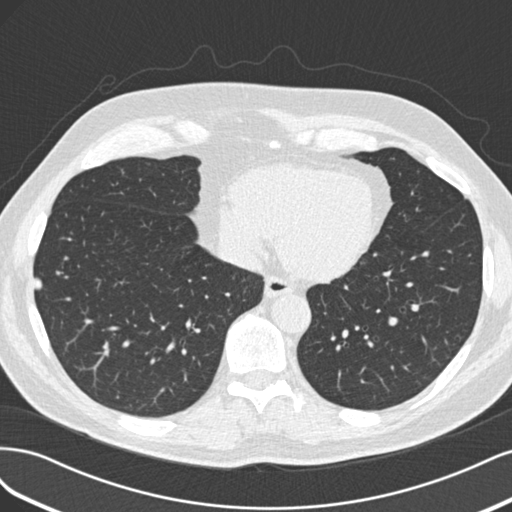
Axial slice 66 of 193 of a chest CT (slice 1 is the lowest), reconstructed with the B30f kernel at 120 kVp; 2.00 mm slice thickness and 360 mm image width.
Pulmonary nodule at left=33, top=278, right=44, bottom=291 (box = the union of the readers' outlines on this slice), outlined by three of the four readers; longest diameter on this slice 8.9–9.8 mm across the three outlines. Ratings across the readers, for the whole nodule: texture from 4/5 to 5/5 (solid) across the three readers; margin from 4/5 to 5/5 (circumscribed) across the three readers; sphericity from 4/5 to 5/5 (round) across the three readers; calcification: absent (two), central calcification (one); internal structure soft tissue, all three readers agreeing; subtlety rated between 4 and 5 out of 5 by the three readers; malignancy likelihood from 1/5 to 4/5 across the three readers. Scale key (1–5): texture non-solid→solid, margin indistinct→circumscribed, sphericity linear→round, subtlety extremely subtle→obvious, malignancy likelihood highly unlikely→highly suspicious of cancer. Box edges are in pixels from the top-left corner of the image.